Chest CT, axial plane, 120 kVp, kernel B. Slice 361/590 from the bottom of the scan; thickness 0.90 mm; image width 321 mm.
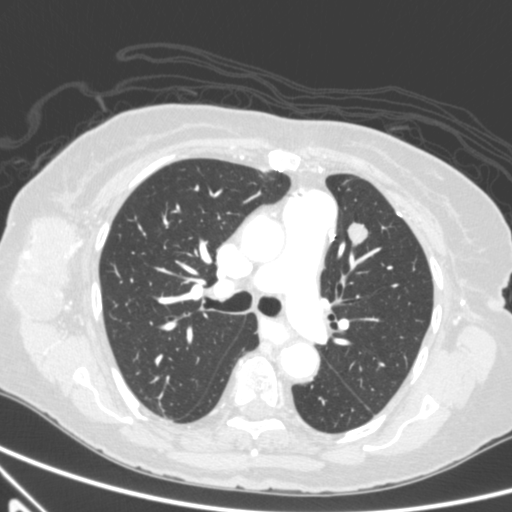
Pulmonary nodule, outlined by all four readers. Box on this slice left=347, top=222, right=368, bottom=246, the union of the readers' outlines on this slice; median longest diameter on this slice 15.0 mm (readers' outlines 14.6–15.7 mm). Ratings, median across the readers with their spread, for the whole nodule: texture 5/5 (solid), all four readers agreeing; margin 4/5 at the median of four readers, spread 3/5 to 5/5 (circumscribed); sphericity 3.5/5 at the median of four readers, spread 3/5 (ovoid) to 4/5; calcification absent from all four readers; internal structure soft tissue, all four readers agreeing; median subtlety 5/5 (readers ranged 4–5); median malignancy likelihood 4/5 (readers ranged 3–5). Scale key (1–5): texture non-solid→solid, margin indistinct→circumscribed, sphericity linear→round, subtlety extremely subtle→obvious, malignancy likelihood highly unlikely→highly suspicious of cancer. Box edges are in pixels from the top-left corner of the image.